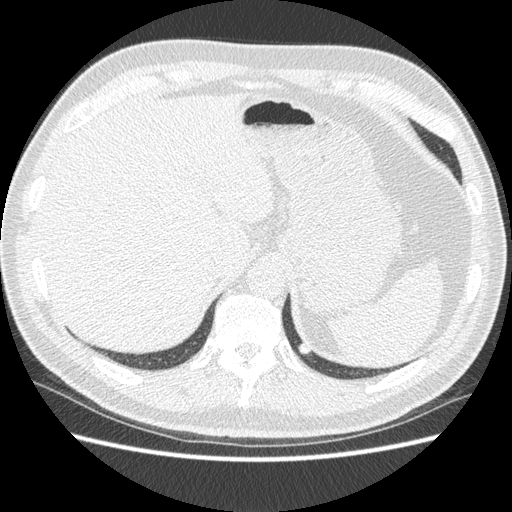
Axial slice 96 of 477 of a chest CT (slice 1 is the lowest), reconstructed with the STANDARD kernel at 120 kVp; 1.25 mm slice thickness and 360 mm image width.
Pulmonary nodule at left=297, top=342, right=311, bottom=355 (box = the union of the readers' outlines on this slice), outlined by all four readers; longest diameter on this slice 9.4 mm on average over the four outlines (8.6–10.4 mm). Ratings, by the readers' most common answer with dissent counted, for the whole nodule: texture 5/5 (solid) from all four readers; most readers (three of four) put margin at 4/5, others 5/5 (circumscribed) (one); sphericity 3/5 (ovoid) by two of four readers; the rest gave 4/5 (one), 5/5 (round) (one); calcification split among the readers: solid calcification (one), non-central calcification (one), central calcification (one), absent (one); internal structure soft tissue, all four readers agreeing; subtlety split among the readers: 3/5 (two), 5/5 (two); malignancy likelihood split among the readers: 1/5 (two), 2/5 (two). Scale key (1–5): texture non-solid→solid, margin indistinct→circumscribed, sphericity linear→round, subtlety extremely subtle→obvious, malignancy likelihood highly unlikely→highly suspicious of cancer. Box edges are in pixels from the top-left corner of the image.